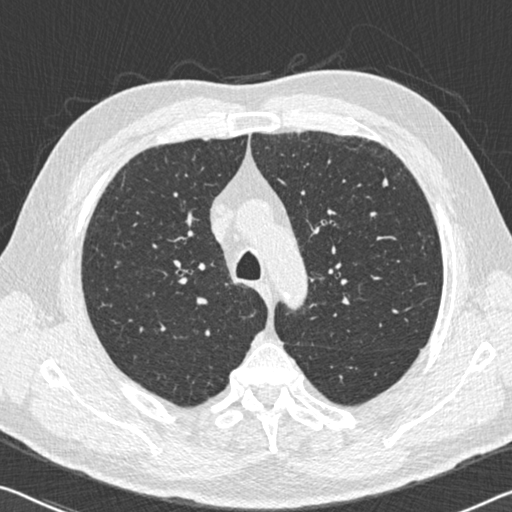
One axial slice (422 of 536, counting up from the lowest) of a chest CT acquired at 120 kVp with the B30f kernel; the image is 336 mm wide and the slice is 0.75 mm thick.
Pulmonary nodule, outlined by three of the four readers. Box on this slice left=382, top=177, right=388, bottom=187, the union of the readers' outlines on this slice; longest diameter on this slice 6.2–6.9 mm across the three outlines. Ratings across the readers, for the whole nodule: texture 5/5 (solid), all three readers agreeing; margin from 4/5 to 5/5 (circumscribed) across the three readers; sphericity from 2/5 to 3/5 (ovoid) across the three readers; calcification: absent (two), non-central calcification (one); internal structure soft tissue from all three readers; subtlety 2–5/5 (the readers disagree); malignancy likelihood 2–3/5 (the readers disagree). Scale key (1–5): texture non-solid→solid, margin indistinct→circumscribed, sphericity linear→round, subtlety extremely subtle→obvious, malignancy likelihood highly unlikely→highly suspicious of cancer. Box edges are in pixels from the top-left corner of the image.